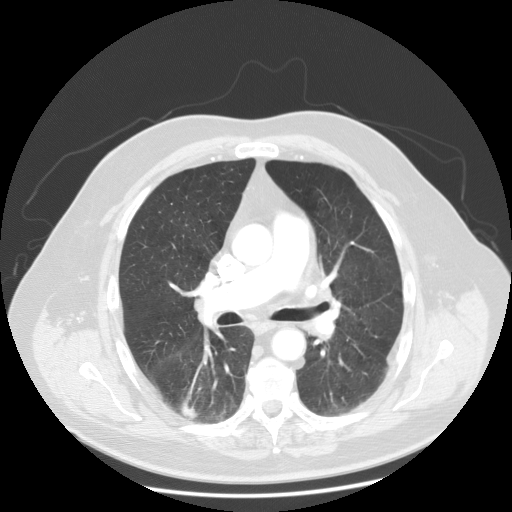
This is axial slice 77 of 133 (slice 1 is the lowest) of a chest CT; the image is 420 mm wide and the slice is 2.50 mm thick. No nodule of 3 mm or larger was outlined by any of the four readers on this slice.
Acquired at 120 kVp and reconstructed with the STANDARD kernel.